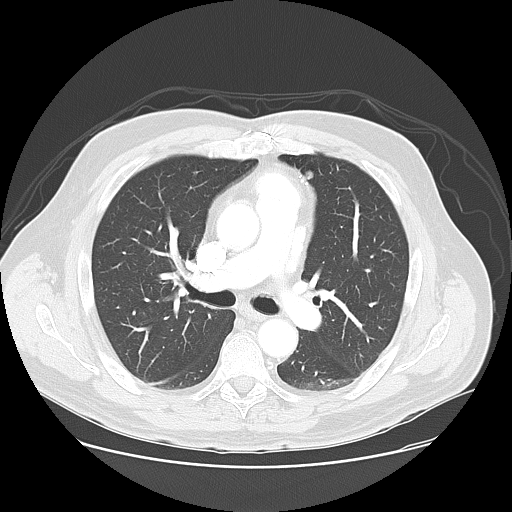
Axial slice 94 of 143 of a chest CT (slice 1 is the lowest), reconstructed with the LUNG kernel at 120 kVp; 2.50 mm slice thickness and 400 mm image width.
Pulmonary nodule, outlined by all four readers. Box on this slice left=305, top=171, right=314, bottom=180, the union of the readers' outlines on this slice; longest diameter on this slice 6.1–8.0 mm across the four outlines. The readers' ratings, as ranges where they differ, for the whole nodule: texture 5/5 (solid), all four readers agreeing; margin from 4/5 to 5/5 (circumscribed) across the four readers; sphericity from 4/5 to 5/5 (round) across the four readers; calcification: absent (two), non-central calcification (one), popcorn calcification (one); internal structure soft tissue, all four readers agreeing; subtlety rated between 4 and 5 out of 5 by the four readers; malignancy likelihood rated between 1 and 4 out of 5 by the four readers. Scale key (1–5): texture non-solid→solid, margin indistinct→circumscribed, sphericity linear→round, subtlety extremely subtle→obvious, malignancy likelihood highly unlikely→highly suspicious of cancer. Box edges are in pixels from the top-left corner of the image.